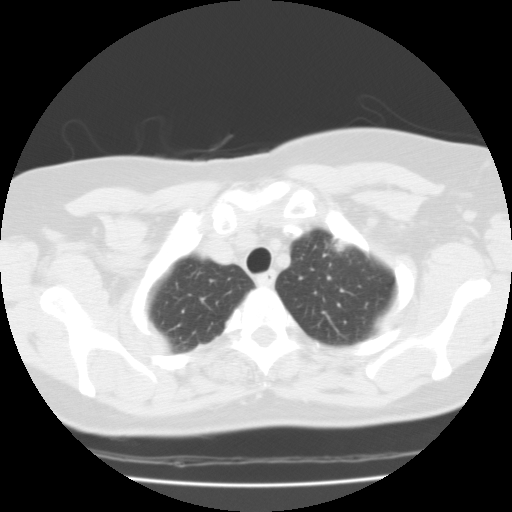
Axial chest CT slice 72 of 87 (counted from the lowest slice); 3.00 mm thick, image width 333 mm. Pulmonary nodule, outlined by all four readers. Box on this slice left=332, top=237, right=349, bottom=252, the union of the readers' outlines on this slice; longest diameter on this slice 7.9–12.5 mm across the four outlines. The readers' ratings, as ranges where they differ, for the whole nodule: texture from 4/5 to 5/5 (solid) across the four readers; margin from 2/5 to 5/5 (circumscribed) across the four readers; sphericity from 3/5 (ovoid) to 4/5 across the four readers; calcification split among the readers: non-central calcification (two), absent (two); internal structure soft tissue from all four readers; subtlety 5/5, all four readers agreeing; malignancy likelihood rated between 3 and 5 out of 5 by the four readers. Scale key (1–5): texture non-solid→solid, margin indistinct→circumscribed, sphericity linear→round, subtlety extremely subtle→obvious, malignancy likelihood highly unlikely→highly suspicious of cancer. Box edges are in pixels from the top-left corner of the image.
Scan settings: 135 kVp, FC01 reconstruction kernel.